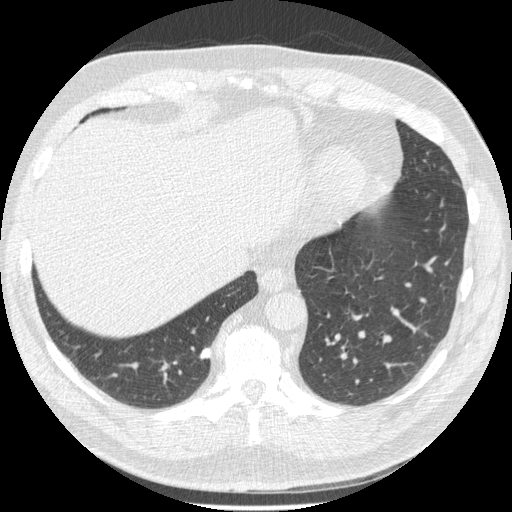
Chest CT, axial plane, 120 kVp, kernel STANDARD. Slice 164/557 from the bottom of the scan; thickness 1.25 mm; image width 360 mm.
Pulmonary nodule, outlined by all four readers. Box on this slice left=198, top=347, right=211, bottom=359, the union of the readers' outlines on this slice; median longest diameter on this slice 9.1 mm (readers' outlines 8.0–10.4 mm). Median ratings and the readers' spread, for the whole nodule: texture 5/5 (solid), all four readers agreeing; margin 5/5 (circumscribed) at the median of four readers, spread 2/5 to 5/5 (circumscribed); median sphericity 4.5/5 (readers ranged 4/5 to 5/5 (round)); calcification: solid calcification (two), absent (one), central calcification (one); internal structure soft tissue, all four readers agreeing; median subtlety 4.5/5 (readers ranged 3–5); median malignancy likelihood 1/5 (readers ranged 1–4). Scale key (1–5): texture non-solid→solid, margin indistinct→circumscribed, sphericity linear→round, subtlety extremely subtle→obvious, malignancy likelihood highly unlikely→highly suspicious of cancer. Box edges are in pixels from the top-left corner of the image.